One axial slice (513 of 590, counting up from the lowest) of a chest CT acquired at 120 kVp with the B kernel; the image is 321 mm wide and the slice is 0.90 mm thick.
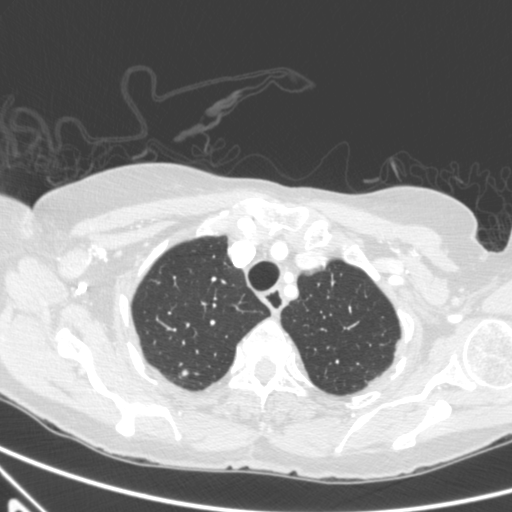
Pulmonary nodule outlined by three of the four readers; box left=182, top=369, right=188, bottom=376 (the union of the readers' outlines on this slice); the three outlines give a longest diameter on this slice of 4.9 mm. Ratings across the readers, for the whole nodule: texture from 4/5 to 5/5 (solid) across the three readers; margin from 3/5 to 5/5 (circumscribed) across the three readers; sphericity from 3/5 (ovoid) to 5/5 (round) across the three readers; calcification absent from all three readers; internal structure soft tissue from all three readers; subtlety 3/5, all three readers agreeing; malignancy likelihood from 2/5 to 3/5 across the three readers. Scale key (1–5): texture non-solid→solid, margin indistinct→circumscribed, sphericity linear→round, subtlety extremely subtle→obvious, malignancy likelihood highly unlikely→highly suspicious of cancer. Box edges are in pixels from the top-left corner of the image.